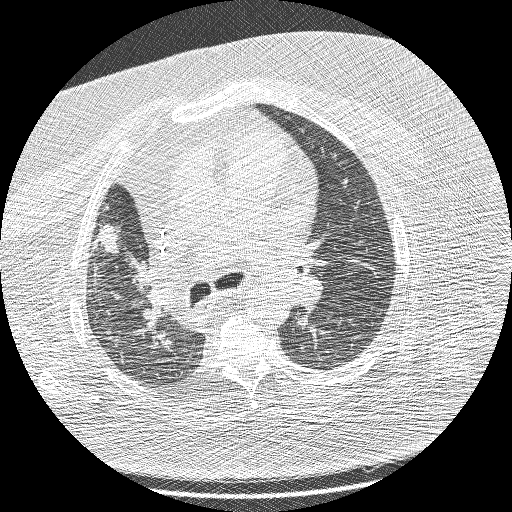
Axial slice 131 of 208 of a chest CT (slice 1 is the lowest), reconstructed with the BONE kernel at 120 kVp; 1.25 mm slice thickness and 370 mm image width.
Pulmonary nodule at left=97, top=223, right=122, bottom=253 (box = the union of the readers' outlines on this slice), outlined by all four readers; median longest diameter on this slice 23.4 mm (readers' outlines 22.2–26.3 mm). Median ratings and the readers' spread, for the whole nodule: texture 5/5 (solid), all four readers agreeing; margin 3/5 at the median of four readers, spread 1/5 (indistinct) to 3/5; median sphericity 3/5 (ovoid) (readers ranged 3/5 (ovoid) to 4/5); calcification absent, all four readers agreeing; internal structure soft tissue, all four readers agreeing; subtlety 5/5, all four readers agreeing; malignancy likelihood 5/5, all four readers agreeing. Scale key (1–5): texture non-solid→solid, margin indistinct→circumscribed, sphericity linear→round, subtlety extremely subtle→obvious, malignancy likelihood highly unlikely→highly suspicious of cancer. Box edges are in pixels from the top-left corner of the image.